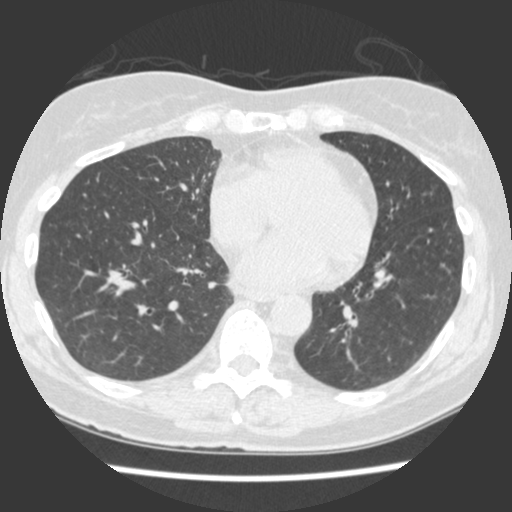
Slice 140/429 of a chest CT, counting up from the lowest; image width 300 mm, slice thickness 1.25 mm. Pulmonary nodule at left=427, top=227, right=433, bottom=233 (box = the union of the readers' outlines on this slice), outlined by all four readers; longest diameter on this slice 2.2 mm on average over the four outlines (0.8–4.2 mm). The readers' prevailing ratings and who disagreed, for the whole nodule: texture 5/5 (solid), all four readers agreeing; margin 5/5 (circumscribed) from all four readers; sphericity 5/5 (round) by two of four readers; the rest gave 3/5 (ovoid) (one), 4/5 (one); calcification solid calcification from all four readers; internal structure soft tissue from all four readers; subtlety split among the readers: 4/5 (two), 5/5 (two); malignancy likelihood 1/5, all four readers agreeing. Scale key (1–5): texture non-solid→solid, margin indistinct→circumscribed, sphericity linear→round, subtlety extremely subtle→obvious, malignancy likelihood highly unlikely→highly suspicious of cancer. Box edges are in pixels from the top-left corner of the image.
Scan settings: 120 kVp, STANDARD reconstruction kernel.